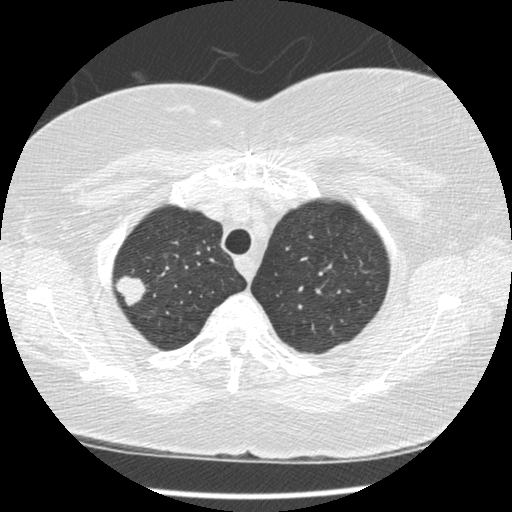
This is axial slice 306 of 375 (slice 1 is the lowest) of a chest CT; the image is 320 mm wide and the slice is 1.25 mm thick. Pulmonary nodule outlined by all four readers; box left=112, top=273, right=146, bottom=307 (the union of the readers' outlines on this slice); longest diameter on this slice 20.7 mm on average over the four outlines (19.7–21.7 mm). The readers' prevailing ratings and who disagreed, for the whole nodule: most readers (three of four) put texture at 5/5 (solid), others 4/5 (one); margin 4/5 by two of four readers; the rest gave 3/5 (one), 5/5 (circumscribed) (one); sphericity split among the readers: 2/5 (one), 3/5 (ovoid) (one), 4/5 (one), 5/5 (round) (one); calcification absent from all four readers; internal structure soft tissue from all four readers; subtlety 5/5, all four readers agreeing; most readers (three of four) put malignancy likelihood at 5/5, others 3/5 (one). Scale key (1–5): texture non-solid→solid, margin indistinct→circumscribed, sphericity linear→round, subtlety extremely subtle→obvious, malignancy likelihood highly unlikely→highly suspicious of cancer. Box edges are in pixels from the top-left corner of the image.
Scan settings: 120 kVp, STANDARD reconstruction kernel.